Axial slice 239 of 272 of a chest CT (slice 1 is the lowest), reconstructed with the STANDARD kernel at 120 kVp; 1.25 mm slice thickness and 380 mm image width.
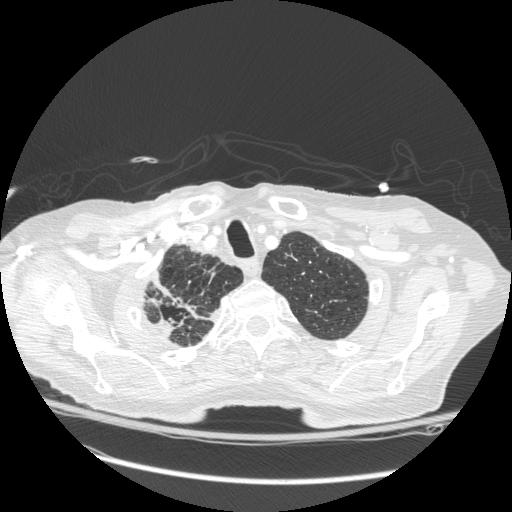
Pulmonary nodule outlined by all four readers, one of them on this slice; box left=149, top=277, right=207, bottom=337 (the one reader's outline on this slice); longest diameter on this slice 50.3 mm. Ratings, by the readers' most common answer with dissent counted, for the whole nodule: texture 5/5 (solid) from all four readers; most readers (three of four) put margin at 3/5, others 5/5 (circumscribed) (one); sphericity 3/5 (ovoid) by three of four readers; the rest gave 4/5 (one); calcification absent from all four readers; internal structure soft tissue, all four readers agreeing; subtlety 5/5, all four readers agreeing; malignancy likelihood 5/5 by three of four readers; the rest gave 4/5 (one). Scale key (1–5): texture non-solid→solid, margin indistinct→circumscribed, sphericity linear→round, subtlety extremely subtle→obvious, malignancy likelihood highly unlikely→highly suspicious of cancer. Box edges are in pixels from the top-left corner of the image.